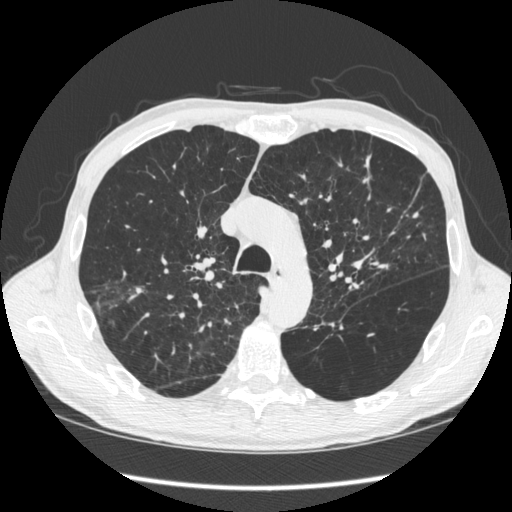
One axial slice (410 of 583, counting up from the lowest) of a chest CT acquired at 120 kVp with the STANDARD kernel; the image is 360 mm wide and the slice is 1.25 mm thick.
Pulmonary nodule at left=412, top=211, right=419, bottom=218 (box = the union of the readers' outlines on this slice), outlined by two of the four readers; median longest diameter on this slice 5.6 mm (readers' outlines 5.5–5.7 mm). Ratings, median across the readers with their spread, for the whole nodule: texture 5/5 (solid) from both readers; margin 5/5 (circumscribed) from both readers; sphericity 3.5/5 at the median of two readers, spread 3/5 (ovoid) to 4/5; calcification absent from both readers; internal structure soft tissue, both readers agreeing; median subtlety 3/5 (readers ranged 2–4); malignancy likelihood 3/5 from both readers. Scale key (1–5): texture non-solid→solid, margin indistinct→circumscribed, sphericity linear→round, subtlety extremely subtle→obvious, malignancy likelihood highly unlikely→highly suspicious of cancer. Box edges are in pixels from the top-left corner of the image.